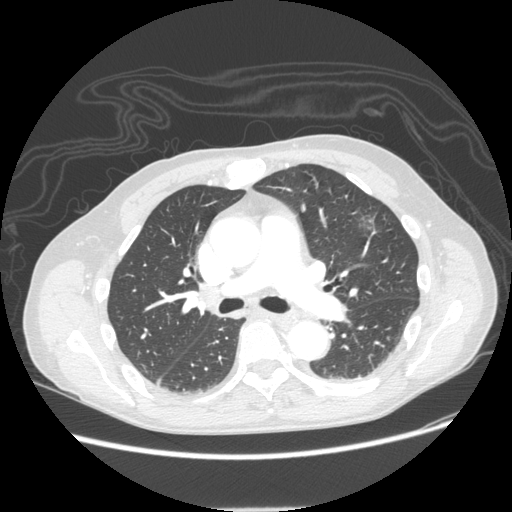
This is axial slice 131 of 232 (slice 1 is the lowest) of a chest CT; the image is 380 mm wide and the slice is 1.25 mm thick. Pulmonary nodule, outlined by one of the four readers. Box on this slice left=360, top=215, right=374, bottom=232, that reader's outline on this slice; longest diameter on this slice 15.0 mm. Ratings by that reader, for the whole nodule: texture 1/5 (non-solid); margin 1/5 (indistinct); sphericity 4/5; calcification absent; internal structure soft tissue; subtlety 2/5; malignancy likelihood 2/5. Scale key (1–5): texture non-solid→solid, margin indistinct→circumscribed, sphericity linear→round, subtlety extremely subtle→obvious, malignancy likelihood highly unlikely→highly suspicious of cancer. Box edges are in pixels from the top-left corner of the image.
Scan settings: 120 kVp, STANDARD reconstruction kernel.